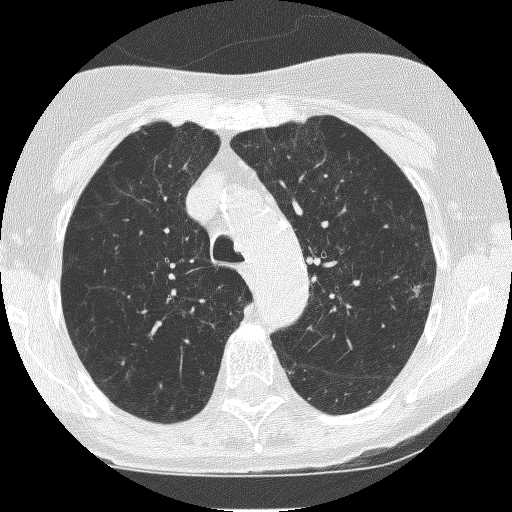
Axial chest CT slice 175 of 235 (counted from the lowest slice); 1.25 mm thick, image width 275 mm. Pulmonary nodule outlined by all four readers; box left=412, top=284, right=421, bottom=298 (the union of the readers' outlines on this slice); longest diameter on this slice 6.1–7.7 mm across the four outlines. Ratings across the readers, for the whole nodule: texture from 4/5 to 5/5 (solid) across the four readers; margin from 1/5 (indistinct) to 4/5 across the four readers; sphericity from 2/5 to 4/5 across the four readers; calcification: absent (three), central calcification (one); internal structure soft tissue, all four readers agreeing; subtlety rated between 4 and 5 out of 5 by the four readers; malignancy likelihood 3–5/5 (the readers disagree). Scale key (1–5): texture non-solid→solid, margin indistinct→circumscribed, sphericity linear→round, subtlety extremely subtle→obvious, malignancy likelihood highly unlikely→highly suspicious of cancer. Box edges are in pixels from the top-left corner of the image.
Tube voltage 120 kVp; convolution kernel BONE.